Chest CT, axial plane, 120 kVp, kernel B70f. Slice 194/345 from the bottom of the scan; thickness 2.00 mm; image width 277 mm.
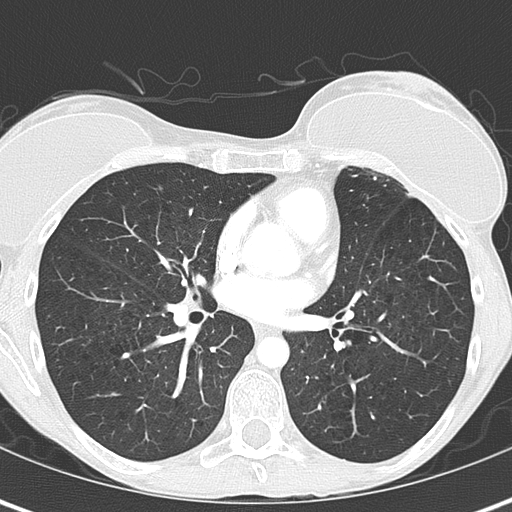
Pulmonary nodule, outlined by all four readers. Box on this slice left=342, top=339, right=352, bottom=348, the union of the readers' outlines on this slice; the four outlines give a longest diameter on this slice between 3.5 and 5.9 mm. The readers' ratings, as ranges where they differ, for the whole nodule: texture 5/5 (solid), all four readers agreeing; margin 5/5 (circumscribed) from all four readers; sphericity from 4/5 to 5/5 (round) across the four readers; calcification split among the readers: laminated calcification (two), solid calcification (two); internal structure soft tissue, all four readers agreeing; subtlety 2–5/5 (the readers disagree); malignancy likelihood 1/5, all four readers agreeing. Scale key (1–5): texture non-solid→solid, margin indistinct→circumscribed, sphericity linear→round, subtlety extremely subtle→obvious, malignancy likelihood highly unlikely→highly suspicious of cancer. Box edges are in pixels from the top-left corner of the image.